Axial chest CT slice 217 of 327 (counted from the lowest slice); tube voltage 120 kVp, convolution kernel B45f; slices 1.00 mm thick, image width 340 mm.
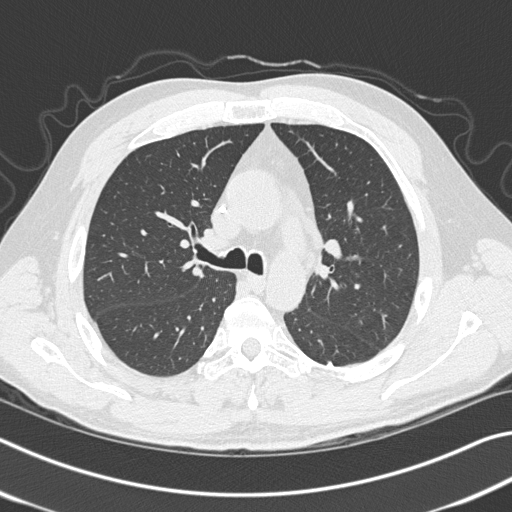
Pulmonary nodule, outlined by one of the four readers. Box on this slice left=326, top=361, right=334, bottom=367, that reader's outline on this slice; longest diameter on this slice 6.3 mm. Ratings by that reader, for the whole nodule: texture 5/5 (solid); margin 5/5 (circumscribed); sphericity 4/5; calcification absent; internal structure soft tissue; subtlety 3/5; malignancy likelihood 2/5. Scale key (1–5): texture non-solid→solid, margin indistinct→circumscribed, sphericity linear→round, subtlety extremely subtle→obvious, malignancy likelihood highly unlikely→highly suspicious of cancer. Box edges are in pixels from the top-left corner of the image.